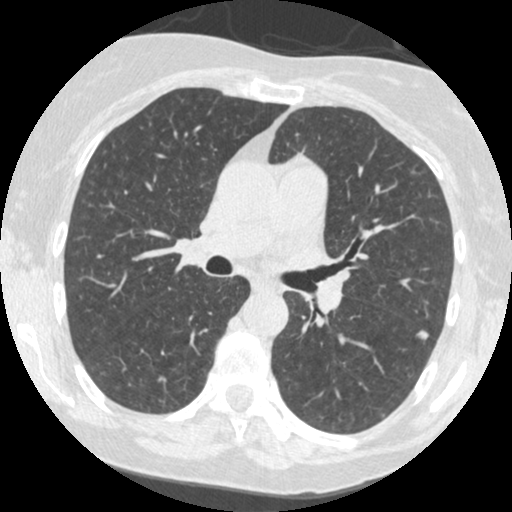
Axial chest CT slice 261 of 484 (counted from the lowest slice); tube voltage 120 kVp, convolution kernel STANDARD; slices 1.25 mm thick, image width 300 mm.
Two pulmonary nodules on this slice, listed from the image's left to its right. (1) Pulmonary nodule at left=380, top=414, right=384, bottom=418 (box = that reader's outline on this slice), outlined by one of the four readers; longest diameter on this slice 3.3 mm. That reader's ratings, for the whole nodule: texture 4/5; margin 5/5 (circumscribed); sphericity 5/5 (round); calcification absent; internal structure soft tissue; subtlety 2/5; malignancy likelihood 2/5. (2) Pulmonary nodule, outlined by all four readers. Box on this slice left=416, top=329, right=430, bottom=341, the union of the readers' outlines on this slice; median longest diameter on this slice 7.6 mm (readers' outlines 5.6–8.3 mm). Ratings, median across the readers with their spread, for the whole nodule: texture 5/5 (solid), all four readers agreeing; margin 4.5/5 at the median of four readers, spread 4/5 to 5/5 (circumscribed); sphericity 3.5/5 at the median of four readers, spread 3/5 (ovoid) to 4/5; calcification absent from all four readers; internal structure soft tissue from all four readers; subtlety 5/5 at the median of four readers, spread 4–5; median malignancy likelihood 2/5 (readers ranged 2–4). Scale key (1–5): texture non-solid→solid, margin indistinct→circumscribed, sphericity linear→round, subtlety extremely subtle→obvious, malignancy likelihood highly unlikely→highly suspicious of cancer. Box edges are in pixels from the top-left corner of the image.